Chest CT, axial plane, 130 kVp, kernel B31s. Slice 68/108 from the bottom of the scan; thickness 3.00 mm; image width 322 mm.
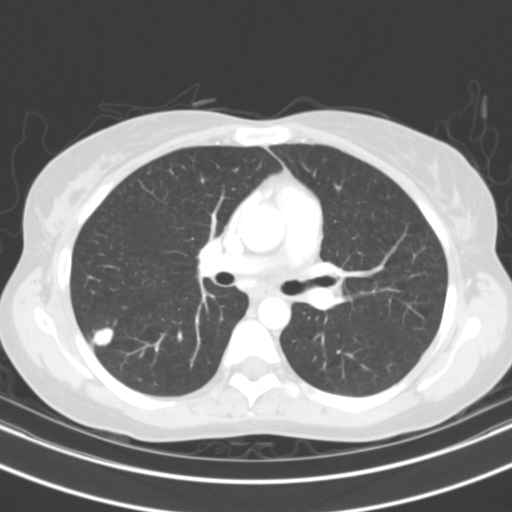
Pulmonary nodule at left=91, top=327, right=114, bottom=346 (box = the union of the readers' outlines on this slice), outlined by all four readers; longest diameter on this slice 15.0 mm on average over the four outlines (13.5–16.3 mm). Ratings, by the readers' most common answer with dissent counted, for the whole nodule: most readers (three of four) put texture at 5/5 (solid), others 4/5 (one); margin split among the readers: 4/5 (two), 5/5 (circumscribed) (two); sphericity 4/5 by two of four readers; the rest gave 3/5 (ovoid) (one), 5/5 (round) (one); calcification solid calcification by three of four readers, absent (one); internal structure soft tissue from all four readers; most readers (three of four) put subtlety at 5/5, others 4/5 (one); most readers (three of four) put malignancy likelihood at 1/5, others 3/5 (one). Scale key (1–5): texture non-solid→solid, margin indistinct→circumscribed, sphericity linear→round, subtlety extremely subtle→obvious, malignancy likelihood highly unlikely→highly suspicious of cancer. Box edges are in pixels from the top-left corner of the image.